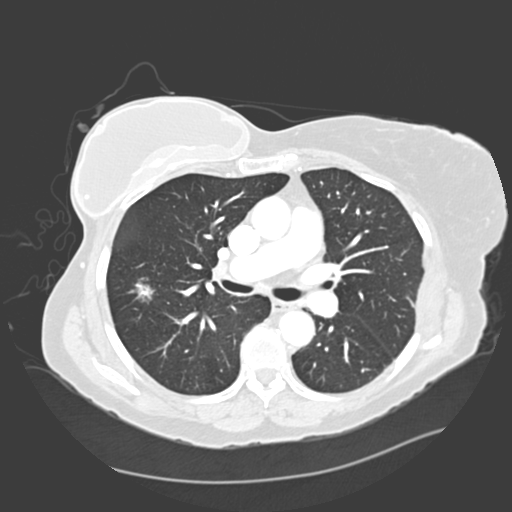
Chest CT, axial plane, 120 kVp, kernel D. Slice 191/328 from the bottom of the scan; thickness 2.00 mm; image width 380 mm.
Pulmonary nodule at left=128, top=282, right=155, bottom=302 (box = the union of the readers' outlines on this slice), outlined by all four readers; longest diameter on this slice 16.9 mm on average over the four outlines (15.7–18.4 mm). Ratings, by the readers' most common answer with dissent counted, for the whole nodule: texture 3/5 (part-solid) by two of four readers; the rest gave 4/5 (one), 5/5 (solid) (one); margin 2/5 by two of four readers; the rest gave 3/5 (one), 4/5 (one); most readers (three of four) put sphericity at 3/5 (ovoid), others 2/5 (one); calcification absent, all four readers agreeing; internal structure soft tissue, all four readers agreeing; subtlety 5/5 by three of four readers; the rest gave 4/5 (one); malignancy likelihood 4/5 by two of four readers; the rest gave 3/5 (one), 5/5 (one). Scale key (1–5): texture non-solid→solid, margin indistinct→circumscribed, sphericity linear→round, subtlety extremely subtle→obvious, malignancy likelihood highly unlikely→highly suspicious of cancer. Box edges are in pixels from the top-left corner of the image.